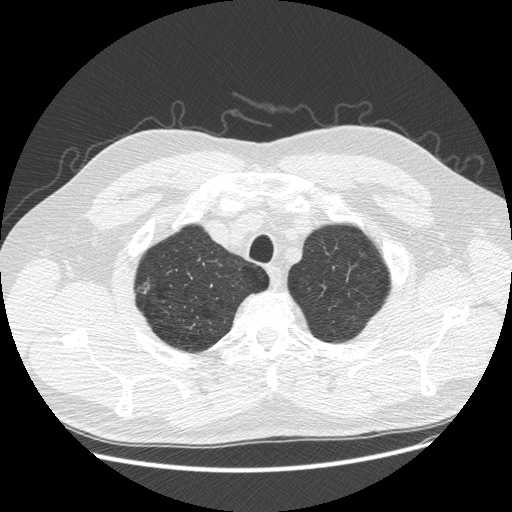
Slice 419/481 of a chest CT, counting up from the lowest; image width 380 mm, slice thickness 1.25 mm. Pulmonary nodule outlined by two of the four readers, one of them on this slice; box left=138, top=277, right=152, bottom=295 (the one reader's outline on this slice); longest diameter on this slice 14.3 mm. The readers' prevailing ratings and who disagreed, for the whole nodule: texture 1/5 (non-solid), both readers agreeing; margin split among the readers: 1/5 (indistinct) (one), 2/5 (one); sphericity split among the readers: 3/5 (ovoid) (one), 5/5 (round) (one); calcification absent from both readers; internal structure soft tissue from both readers; subtlety split among the readers: 1/5 (one), 2/5 (one); malignancy likelihood split among the readers: 2/5 (one), 4/5 (one). Scale key (1–5): texture non-solid→solid, margin indistinct→circumscribed, sphericity linear→round, subtlety extremely subtle→obvious, malignancy likelihood highly unlikely→highly suspicious of cancer. Box edges are in pixels from the top-left corner of the image.
Acquired at 120 kVp and reconstructed with the STANDARD kernel.